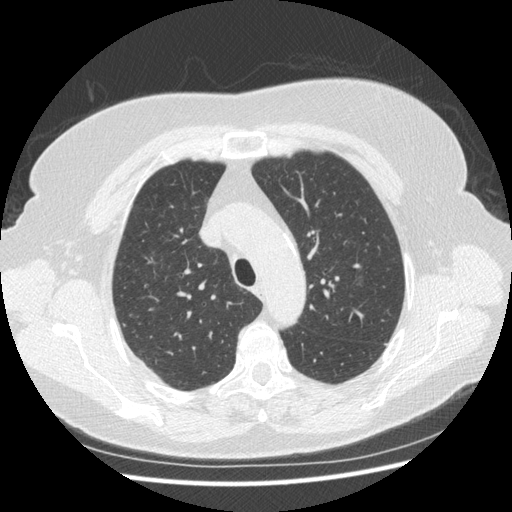
This is axial slice 320 of 413 (slice 1 is the lowest) of a chest CT; the image is 360 mm wide and the slice is 1.25 mm thick. Pulmonary nodule outlined by two of the four readers, one of them on this slice; box left=358, top=280, right=362, bottom=285 (the one reader's outline on this slice); longest diameter on this slice 4.5 mm. The readers' prevailing ratings and who disagreed, for the whole nodule: texture 1/5 (non-solid) from both readers; margin split among the readers: 1/5 (indistinct) (one), 3/5 (one); sphericity split among the readers: 4/5 (one), 5/5 (round) (one); calcification absent, both readers agreeing; internal structure soft tissue, both readers agreeing; subtlety split among the readers: 1/5 (one), 4/5 (one); malignancy likelihood split among the readers: 3/5 (one), 4/5 (one). Scale key (1–5): texture non-solid→solid, margin indistinct→circumscribed, sphericity linear→round, subtlety extremely subtle→obvious, malignancy likelihood highly unlikely→highly suspicious of cancer. Box edges are in pixels from the top-left corner of the image.
Scan settings: 120 kVp, STANDARD reconstruction kernel.